Axial slice 183 of 506 of a chest CT (slice 1 is the lowest), reconstructed with the B30f kernel at 120 kVp; 0.75 mm slice thickness and 358 mm image width.
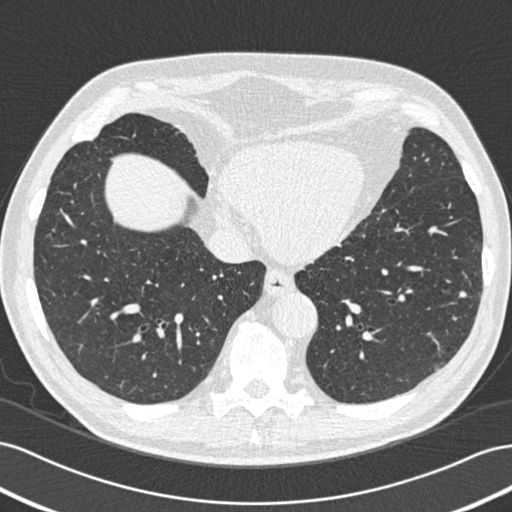
Pulmonary nodule at left=459, top=291, right=468, bottom=298 (box = the union of the readers' outlines on this slice), outlined by all four readers; longest diameter on this slice 5.6 mm on average over the four outlines (4.5–6.0 mm). Ratings, by the readers' most common answer with dissent counted, for the whole nodule: texture 5/5 (solid), all four readers agreeing; margin 5/5 (circumscribed) by two of four readers; the rest gave 3/5 (one), 4/5 (one); sphericity 3/5 (ovoid) by three of four readers; the rest gave 5/5 (round) (one); calcification absent from all four readers; internal structure soft tissue, all four readers agreeing; subtlety split among the readers: 2/5 (two), 3/5 (two); malignancy likelihood 3/5 by two of four readers; the rest gave 1/5 (one), 2/5 (one). Scale key (1–5): texture non-solid→solid, margin indistinct→circumscribed, sphericity linear→round, subtlety extremely subtle→obvious, malignancy likelihood highly unlikely→highly suspicious of cancer. Box edges are in pixels from the top-left corner of the image.